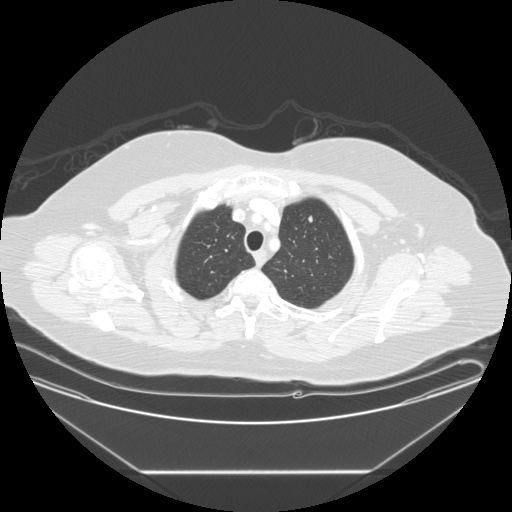
Axial chest CT slice 192 of 225 (counted from the lowest slice); 1.25 mm thick, image width 424 mm. Pulmonary nodule, outlined by all four readers. Box on this slice left=308, top=215, right=313, bottom=223, the union of the readers' outlines on this slice; median longest diameter on this slice 6.4 mm (readers' outlines 6.0–6.8 mm). Ratings, median across the readers with their spread, for the whole nodule: texture 5/5 (solid) from all four readers; margin 4.5/5 at the median of four readers, spread 4/5 to 5/5 (circumscribed); median sphericity 4/5 (readers ranged 4/5 to 5/5 (round)); calcification absent, all four readers agreeing; internal structure soft tissue, all four readers agreeing; subtlety 3.5/5 at the median of four readers, spread 2–5; malignancy likelihood 3/5 at the median of four readers, spread 2–3. Scale key (1–5): texture non-solid→solid, margin indistinct→circumscribed, sphericity linear→round, subtlety extremely subtle→obvious, malignancy likelihood highly unlikely→highly suspicious of cancer. Box edges are in pixels from the top-left corner of the image.
Acquired at 120 kVp and reconstructed with the STANDARD kernel.